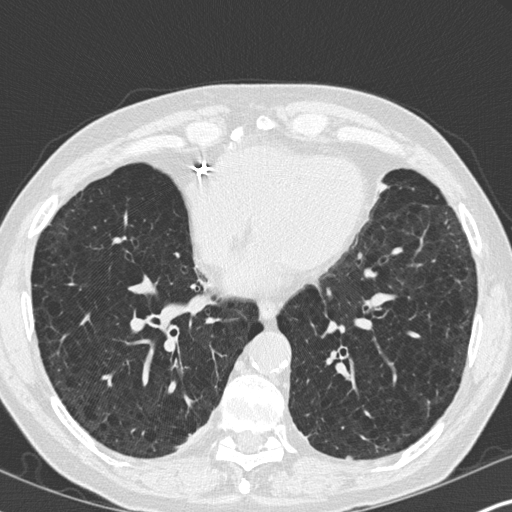
One axial slice (128 of 347, counting up from the lowest) of a chest CT acquired at 120 kVp with the B45f kernel; the image is 320 mm wide and the slice is 1.00 mm thick.
Pulmonary nodule, outlined by two of the four readers. Box on this slice left=345, top=455, right=353, bottom=461, the union of the readers' outlines on this slice; the two outlines give a longest diameter on this slice between 4.8 and 5.0 mm. Ratings across the readers, for the whole nodule: texture 5/5 (solid), both readers agreeing; margin from 4/5 to 5/5 (circumscribed) across the two readers; sphericity 3/5 (ovoid), both readers agreeing; calcification absent from both readers; internal structure soft tissue, both readers agreeing; subtlety from 3/5 to 5/5 across the two readers; malignancy likelihood 2/5, both readers agreeing. Scale key (1–5): texture non-solid→solid, margin indistinct→circumscribed, sphericity linear→round, subtlety extremely subtle→obvious, malignancy likelihood highly unlikely→highly suspicious of cancer. Box edges are in pixels from the top-left corner of the image.